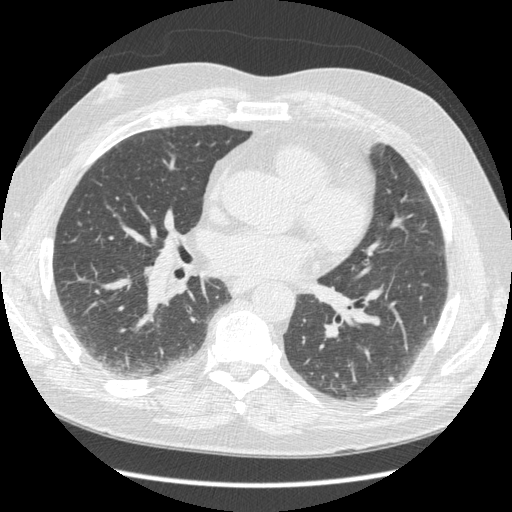
Axial chest CT slice 191 of 429 (counted from the lowest slice); tube voltage 120 kVp, convolution kernel STANDARD; slices 1.25 mm thick, image width 360 mm.
Pulmonary nodule, outlined by three of the four readers. Box on this slice left=388, top=375, right=395, bottom=383, the union of the readers' outlines on this slice; median longest diameter on this slice 5.1 mm (readers' outlines 4.5–5.7 mm). Ratings, median across the readers with their spread, for the whole nodule: texture 5/5 (solid) from all three readers; margin 5/5 (circumscribed) at the median of three readers, spread 4/5 to 5/5 (circumscribed); median sphericity 5/5 (round) (readers ranged 3/5 (ovoid) to 5/5 (round)); calcification: absent (two), non-central calcification (one); internal structure soft tissue, all three readers agreeing; median subtlety 4/5 (readers ranged 2–5); malignancy likelihood 2/5 at the median of three readers, spread 2–4. Scale key (1–5): texture non-solid→solid, margin indistinct→circumscribed, sphericity linear→round, subtlety extremely subtle→obvious, malignancy likelihood highly unlikely→highly suspicious of cancer. Box edges are in pixels from the top-left corner of the image.